Axial chest CT slice 414 of 506 (counted from the lowest slice); tube voltage 120 kVp, convolution kernel B30f; slices 0.75 mm thick, image width 358 mm.
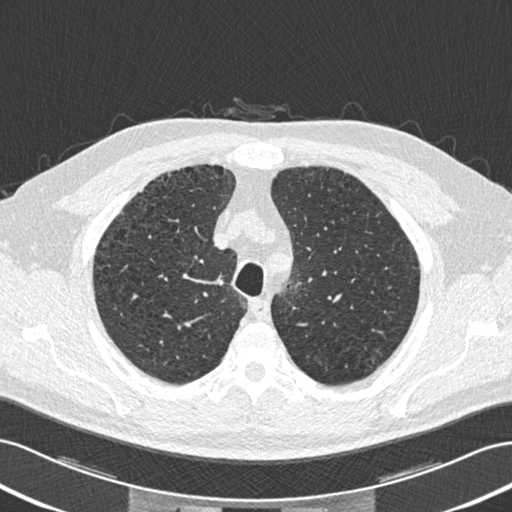
Pulmonary nodule at left=139, top=188, right=144, bottom=193 (box = the union of the readers' outlines on this slice), outlined by two of the four readers; longest diameter on this slice 3.7 mm on average over the two outlines (3.0–4.5 mm). Ratings, by the readers' most common answer with dissent counted, for the whole nodule: texture 5/5 (solid), both readers agreeing; margin 4/5 from both readers; sphericity split among the readers: 3/5 (ovoid) (one), 4/5 (one); calcification absent, both readers agreeing; internal structure soft tissue, both readers agreeing; subtlety split among the readers: 2/5 (one), 4/5 (one); malignancy likelihood split among the readers: 1/5 (one), 3/5 (one). Scale key (1–5): texture non-solid→solid, margin indistinct→circumscribed, sphericity linear→round, subtlety extremely subtle→obvious, malignancy likelihood highly unlikely→highly suspicious of cancer. Box edges are in pixels from the top-left corner of the image.